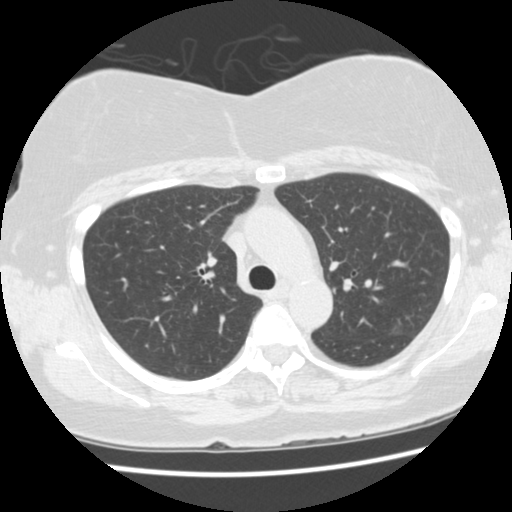
This is axial slice 97 of 145 (slice 1 is the lowest) of a chest CT; the image is 320 mm wide and the slice is 2.50 mm thick. Pulmonary nodule, outlined by one of the four readers. Box on this slice left=392, top=326, right=404, bottom=336, that reader's outline on this slice; longest diameter on this slice 8.4 mm. Ratings by that reader, for the whole nodule: texture 1/5 (non-solid); margin 1/5 (indistinct); sphericity 3/5 (ovoid); calcification absent; internal structure soft tissue; subtlety 4/5; malignancy likelihood 2/5. Scale key (1–5): texture non-solid→solid, margin indistinct→circumscribed, sphericity linear→round, subtlety extremely subtle→obvious, malignancy likelihood highly unlikely→highly suspicious of cancer. Box edges are in pixels from the top-left corner of the image.
Acquired at 120 kVp and reconstructed with the STANDARD kernel.